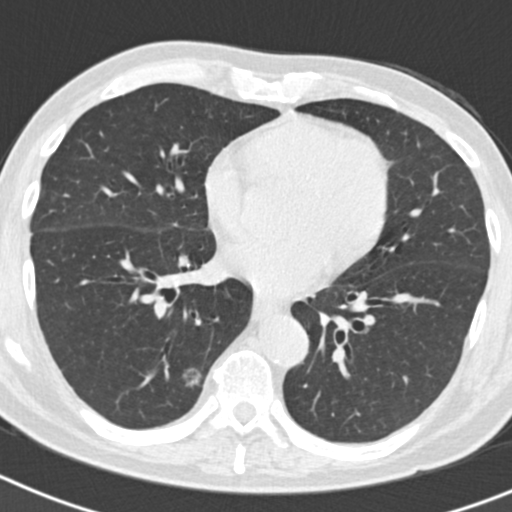
Axial chest CT slice 89 of 186 (counted from the lowest slice); 2.00 mm thick, image width 300 mm. Pulmonary nodule at left=182, top=367, right=202, bottom=388 (box = that reader's outline on this slice), outlined by one of the four readers; longest diameter on this slice 13.3 mm. That reader's ratings, for the whole nodule: texture 1/5 (non-solid); margin 2/5; sphericity 4/5; calcification absent; internal structure soft tissue; subtlety 5/5; malignancy likelihood 3/5. Scale key (1–5): texture non-solid→solid, margin indistinct→circumscribed, sphericity linear→round, subtlety extremely subtle→obvious, malignancy likelihood highly unlikely→highly suspicious of cancer. Box edges are in pixels from the top-left corner of the image.
Scan settings: 120 kVp, B30f reconstruction kernel.